One axial slice (160 of 219, counting up from the lowest) of a chest CT acquired at 120 kVp with the B30f kernel; the image is 360 mm wide and the slice is 2.00 mm thick.
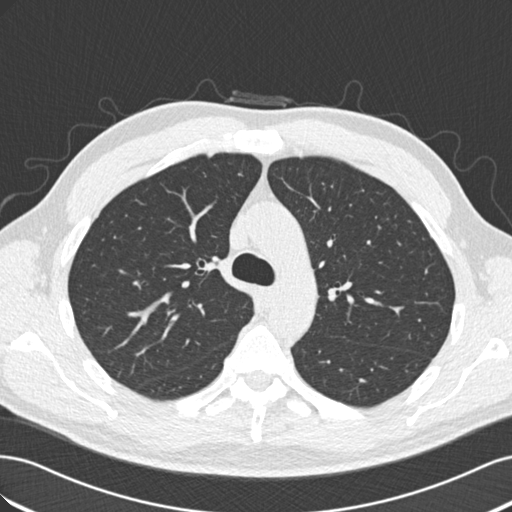
The readers outlined no nodule of 3 mm or more on this slice.